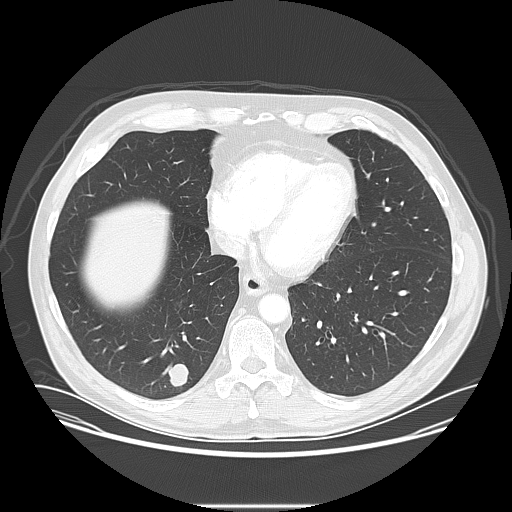
One axial slice (46 of 141, counting up from the lowest) of a chest CT acquired at 120 kVp with the LUNG kernel; the image is 420 mm wide and the slice is 2.50 mm thick.
Pulmonary nodule at left=168, top=363, right=189, bottom=387 (box = the union of the readers' outlines on this slice), outlined by all four readers; median longest diameter on this slice 20.1 mm (readers' outlines 18.7–21.3 mm). Median ratings and the readers' spread, for the whole nodule: texture 5/5 (solid) from all four readers; margin 5/5 (circumscribed) at the median of four readers, spread 4/5 to 5/5 (circumscribed); sphericity 3.5/5 at the median of four readers, spread 3/5 (ovoid) to 4/5; calcification absent from all four readers; internal structure soft tissue, all four readers agreeing; subtlety 5/5 at the median of four readers, spread 4–5; median malignancy likelihood 4/5 (readers ranged 3–5). Scale key (1–5): texture non-solid→solid, margin indistinct→circumscribed, sphericity linear→round, subtlety extremely subtle→obvious, malignancy likelihood highly unlikely→highly suspicious of cancer. Box edges are in pixels from the top-left corner of the image.